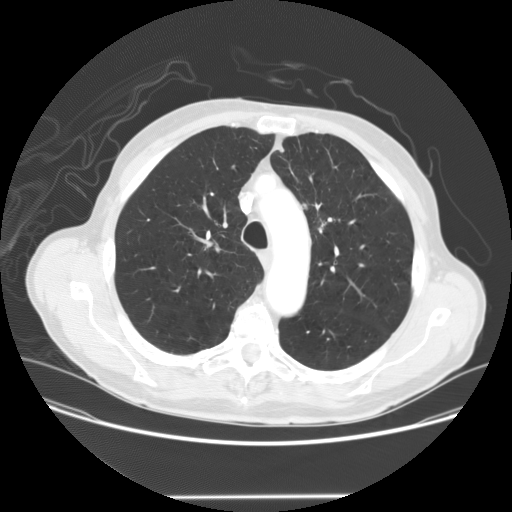
Axial slice 110 of 147 of a chest CT (slice 1 is the lowest), reconstructed with the STANDARD kernel at 120 kVp; 2.50 mm slice thickness and 400 mm image width.
Pulmonary nodule outlined by all four readers, three of them on this slice; box left=302, top=203, right=308, bottom=210 (the union of the readers' outlines on this slice); longest diameter on this slice 5.1 mm on average over the three outlines (4.2–6.1 mm). Ratings, by the readers' most common answer with dissent counted, for the whole nodule: texture split among the readers: 3/5 (part-solid) (two), 5/5 (solid) (two); margin split among the readers: 2/5 (one), 3/5 (one), 4/5 (one), 5/5 (circumscribed) (one); sphericity 3/5 (ovoid) from all four readers; calcification absent from all four readers; internal structure soft tissue, all four readers agreeing; subtlety 5/5 by three of four readers; the rest gave 4/5 (one); malignancy likelihood 5/5 by two of four readers; the rest gave 3/5 (one), 4/5 (one). Scale key (1–5): texture non-solid→solid, margin indistinct→circumscribed, sphericity linear→round, subtlety extremely subtle→obvious, malignancy likelihood highly unlikely→highly suspicious of cancer. Box edges are in pixels from the top-left corner of the image.